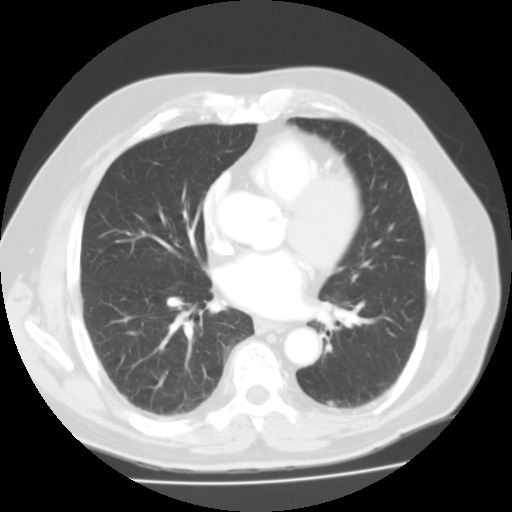
Chest CT, axial plane, 135 kVp, kernel FC01. Slice 68/125 from the bottom of the scan; thickness 3.00 mm; image width 369 mm.
Pulmonary nodule outlined by all four readers; box left=326, top=400, right=336, bottom=406 (the union of the readers' outlines on this slice); longest diameter on this slice 6.9 mm on average over the four outlines (6.2–7.5 mm). Ratings, by the readers' most common answer with dissent counted, for the whole nodule: texture 5/5 (solid) by three of four readers; the rest gave 4/5 (one); margin 4/5, all four readers agreeing; sphericity split among the readers: 2/5 (two), 3/5 (ovoid) (two); calcification absent, all four readers agreeing; internal structure soft tissue, all four readers agreeing; subtlety 3/5 by two of four readers; the rest gave 4/5 (one), 5/5 (one); malignancy likelihood 3/5 by three of four readers; the rest gave 2/5 (one). Scale key (1–5): texture non-solid→solid, margin indistinct→circumscribed, sphericity linear→round, subtlety extremely subtle→obvious, malignancy likelihood highly unlikely→highly suspicious of cancer. Box edges are in pixels from the top-left corner of the image.